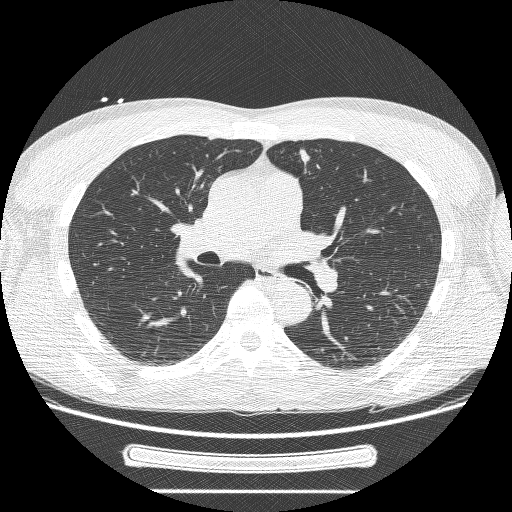
Axial chest CT slice 140 of 244 (counted from the lowest slice); tube voltage 120 kVp, convolution kernel BONE; slices 1.25 mm thick, image width 373 mm.
Pulmonary nodule outlined by three of the four readers, two of them on this slice; box left=298, top=148, right=311, bottom=163 (the union of the readers' outlines on this slice); longest diameter on this slice 11.1–11.8 mm across the two outlines. The readers' ratings, as ranges where they differ, for the whole nodule: texture from 3/5 (part-solid) to 5/5 (solid) across the three readers; margin from 1/5 (indistinct) to 3/5 across the three readers; sphericity from 2/5 to 4/5 across the three readers; calcification absent from all three readers; internal structure soft tissue, all three readers agreeing; subtlety 5/5, all three readers agreeing; malignancy likelihood 3–5/5 (the readers disagree). Scale key (1–5): texture non-solid→solid, margin indistinct→circumscribed, sphericity linear→round, subtlety extremely subtle→obvious, malignancy likelihood highly unlikely→highly suspicious of cancer. Box edges are in pixels from the top-left corner of the image.